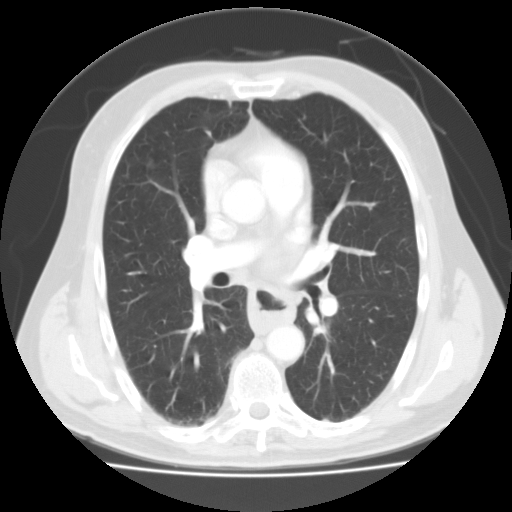
One axial slice (58 of 103, counting up from the lowest) of a chest CT acquired at 135 kVp with the FC01 kernel; the image is 378 mm wide and the slice is 3.00 mm thick.
Pulmonary nodule, outlined by all four readers, two of them on this slice. Box on this slice left=147, top=160, right=154, bottom=168, the union of the readers' outlines on this slice; longest diameter on this slice 5.5 mm on average over the two outlines (5.0–6.1 mm). The readers' prevailing ratings and who disagreed, for the whole nodule: texture split among the readers: 4/5 (two), 5/5 (solid) (two); margin 3/5 by two of four readers; the rest gave 4/5 (one), 5/5 (circumscribed) (one); most readers (three of four) put sphericity at 4/5, others 5/5 (round) (one); calcification absent from all four readers; internal structure soft tissue, all four readers agreeing; subtlety split among the readers: 4/5 (two), 5/5 (two); malignancy likelihood split among the readers: 3/5 (two), 4/5 (two). Scale key (1–5): texture non-solid→solid, margin indistinct→circumscribed, sphericity linear→round, subtlety extremely subtle→obvious, malignancy likelihood highly unlikely→highly suspicious of cancer. Box edges are in pixels from the top-left corner of the image.